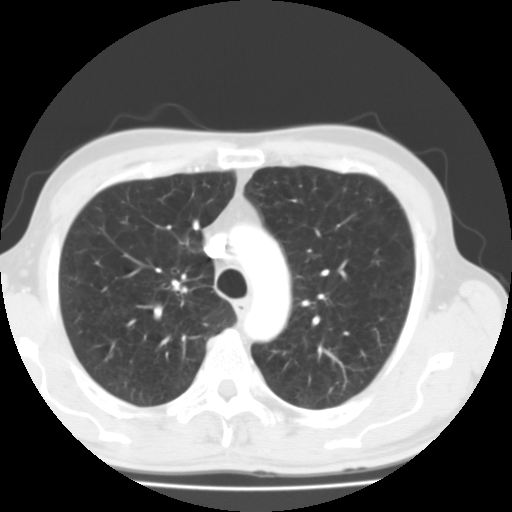
One axial slice (86 of 119, counting up from the lowest) of a chest CT acquired at 135 kVp with the FC01 kernel; the image is 328 mm wide and the slice is 3.00 mm thick.
Pulmonary nodule outlined by all four readers; box left=193, top=219, right=199, bottom=230 (the union of the readers' outlines on this slice); median longest diameter on this slice 6.5 mm (readers' outlines 4.9–7.3 mm). Median ratings and the readers' spread, for the whole nodule: texture 5/5 (solid) from all four readers; margin 5/5 (circumscribed) at the median of four readers, spread 4/5 to 5/5 (circumscribed); sphericity 3/5 (ovoid), all four readers agreeing; calcification: absent (three), solid calcification (one); internal structure soft tissue, all four readers agreeing; subtlety 3/5 at the median of four readers, spread 2–4; malignancy likelihood 2/5 at the median of four readers, spread 1–3. Scale key (1–5): texture non-solid→solid, margin indistinct→circumscribed, sphericity linear→round, subtlety extremely subtle→obvious, malignancy likelihood highly unlikely→highly suspicious of cancer. Box edges are in pixels from the top-left corner of the image.